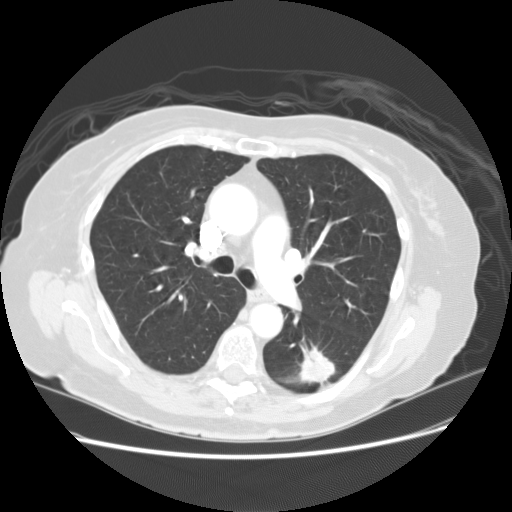
This is axial slice 90 of 133 (slice 1 is the lowest) of a chest CT; the image is 360 mm wide and the slice is 2.50 mm thick. Pulmonary nodule, outlined by all four readers. Box on this slice left=299, top=341, right=336, bottom=386, the union of the readers' outlines on this slice; median longest diameter on this slice 32.3 mm (readers' outlines 31.4–32.7 mm). Median ratings and the readers' spread, for the whole nodule: median texture 5/5 (solid) (readers ranged 4/5 to 5/5 (solid)); margin 3.5/5 at the median of four readers, spread 2/5 to 4/5; median sphericity 3.5/5 (readers ranged 3/5 (ovoid) to 5/5 (round)); calcification absent, all four readers agreeing; internal structure soft tissue, all four readers agreeing; subtlety 5/5, all four readers agreeing; median malignancy likelihood 5/5 (readers ranged 4–5). Scale key (1–5): texture non-solid→solid, margin indistinct→circumscribed, sphericity linear→round, subtlety extremely subtle→obvious, malignancy likelihood highly unlikely→highly suspicious of cancer. Box edges are in pixels from the top-left corner of the image.
Acquired at 120 kVp and reconstructed with the STANDARD kernel.